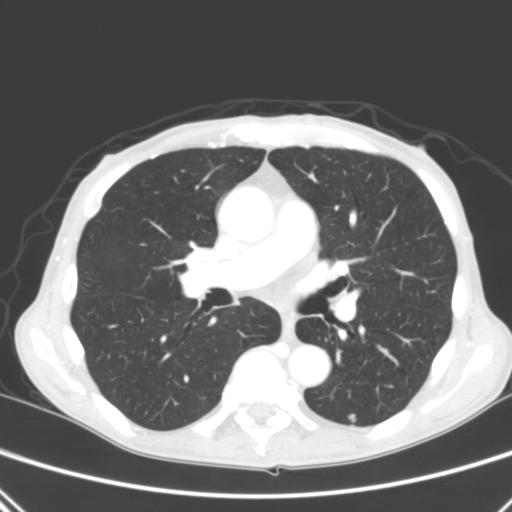
Axial slice 159 of 290 of a chest CT (slice 1 is the lowest), reconstructed with the B kernel at 120 kVp; 2.00 mm slice thickness and 327 mm image width.
Pulmonary nodule at left=347, top=413, right=357, bottom=423 (box = the union of the readers' outlines on this slice), outlined by all four readers; median longest diameter on this slice 6.9 mm (readers' outlines 5.5–7.2 mm). Ratings, median across the readers with their spread, for the whole nodule: texture 5/5 (solid) at the median of four readers, spread 4/5 to 5/5 (solid); margin 4/5 at the median of four readers, spread 2/5 to 4/5; sphericity 3/5 (ovoid) at the median of four readers, spread 3/5 (ovoid) to 4/5; calcification absent from all four readers; internal structure soft tissue, all four readers agreeing; median subtlety 4.5/5 (readers ranged 4–5); malignancy likelihood 3/5 at the median of four readers, spread 3–4. Scale key (1–5): texture non-solid→solid, margin indistinct→circumscribed, sphericity linear→round, subtlety extremely subtle→obvious, malignancy likelihood highly unlikely→highly suspicious of cancer. Box edges are in pixels from the top-left corner of the image.